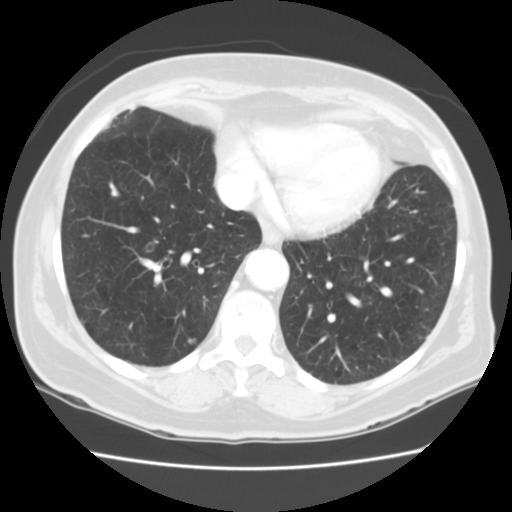
Axial chest CT slice 56 of 133 (counted from the lowest slice); 2.50 mm thick, image width 320 mm. Pulmonary nodule at left=187, top=338, right=196, bottom=344 (box = that reader's outline on this slice), outlined by one of the four readers; longest diameter on this slice 5.9 mm. That reader's ratings, for the whole nodule: texture 4/5; margin 5/5 (circumscribed); sphericity 3/5 (ovoid); calcification absent; internal structure soft tissue; subtlety 3/5; malignancy likelihood 2/5. Scale key (1–5): texture non-solid→solid, margin indistinct→circumscribed, sphericity linear→round, subtlety extremely subtle→obvious, malignancy likelihood highly unlikely→highly suspicious of cancer. Box edges are in pixels from the top-left corner of the image.
Acquired at 120 kVp and reconstructed with the STANDARD kernel.